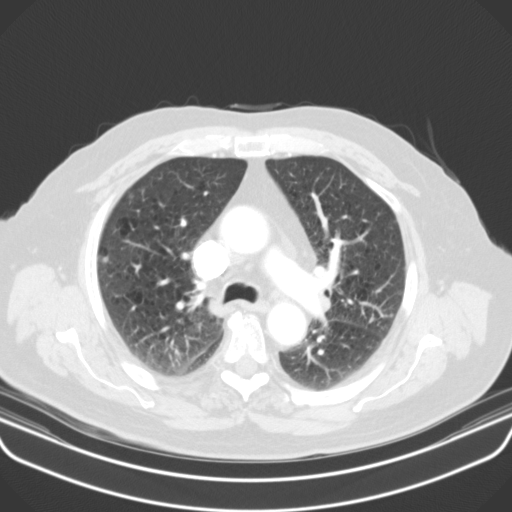
Slice 76/107 of a chest CT, counting up from the lowest; image width 380 mm, slice thickness 3.00 mm. Pulmonary nodule at left=102, top=256, right=108, bottom=263 (box = the union of the readers' outlines on this slice), outlined by three of the four readers; the three outlines give a longest diameter on this slice between 5.4 and 5.8 mm. The readers' ratings, as ranges where they differ, for the whole nodule: texture from 3/5 (part-solid) to 5/5 (solid) across the three readers; margin from 2/5 to 3/5 across the three readers; sphericity from 2/5 to 4/5 across the three readers; calcification absent, all three readers agreeing; internal structure soft tissue, all three readers agreeing; subtlety rated between 3 and 4 out of 5 by the three readers; malignancy likelihood 3/5 from all three readers. Scale key (1–5): texture non-solid→solid, margin indistinct→circumscribed, sphericity linear→round, subtlety extremely subtle→obvious, malignancy likelihood highly unlikely→highly suspicious of cancer. Box edges are in pixels from the top-left corner of the image.
Acquired at 130 kVp and reconstructed with the B31s kernel.